Chest CT, axial plane, 120 kVp, kernel STANDARD. Slice 139/277 from the bottom of the scan; thickness 1.25 mm; image width 450 mm.
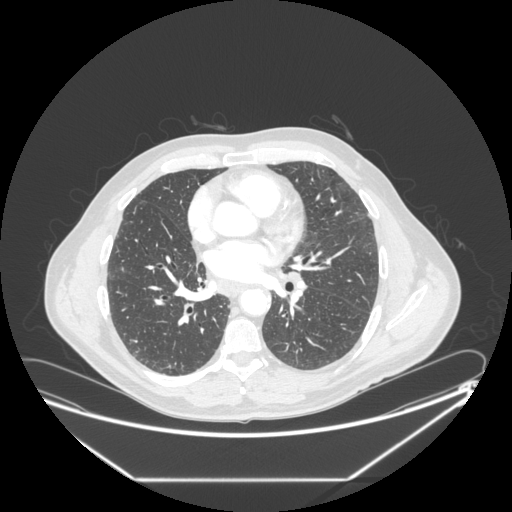
No nodule 3 mm or larger was outlined here by any reader.